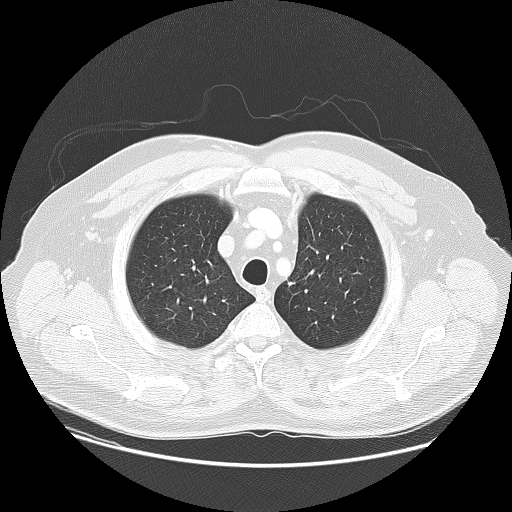
Axial chest CT slice 111 of 133 (counted from the lowest slice); tube voltage 120 kVp, convolution kernel LUNG; slices 2.50 mm thick, image width 420 mm.
Pulmonary nodule outlined by all four readers; box left=287, top=281, right=295, bottom=287 (the union of the readers' outlines on this slice); the four outlines give a longest diameter on this slice between 5.9 and 7.1 mm. Ratings across the readers, for the whole nodule: texture 5/5 (solid) from all four readers; margin from 4/5 to 5/5 (circumscribed) across the four readers; sphericity from 2/5 to 5/5 (round) across the four readers; calcification solid calcification, all four readers agreeing; internal structure soft tissue, all four readers agreeing; subtlety from 3/5 to 5/5 across the four readers; malignancy likelihood 1/5 from all four readers. Scale key (1–5): texture non-solid→solid, margin indistinct→circumscribed, sphericity linear→round, subtlety extremely subtle→obvious, malignancy likelihood highly unlikely→highly suspicious of cancer. Box edges are in pixels from the top-left corner of the image.